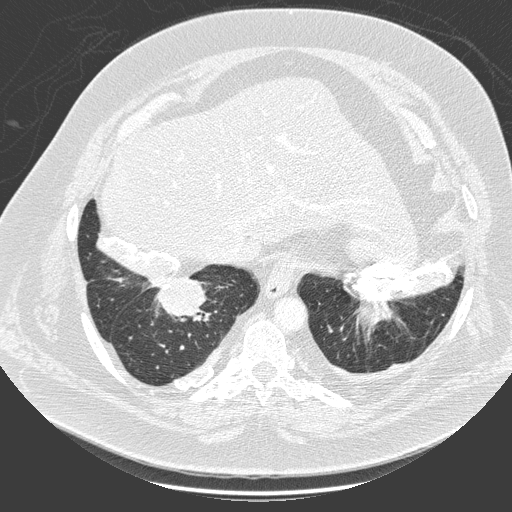
This is axial slice 47 of 280 (slice 1 is the lowest) of a chest CT; the image is 410 mm wide and the slice is 1.00 mm thick. Pulmonary nodule outlined by one of the four readers; box left=155, top=280, right=206, bottom=316 (that reader's outline on this slice); longest diameter on this slice 40.9 mm. Ratings by that reader, for the whole nodule: texture 5/5 (solid); margin 4/5; sphericity 5/5 (round); calcification non-central calcification; internal structure soft tissue; subtlety 5/5; malignancy likelihood 5/5. Scale key (1–5): texture non-solid→solid, margin indistinct→circumscribed, sphericity linear→round, subtlety extremely subtle→obvious, malignancy likelihood highly unlikely→highly suspicious of cancer. Box edges are in pixels from the top-left corner of the image.
Tube voltage 140 kVp; convolution kernel D.